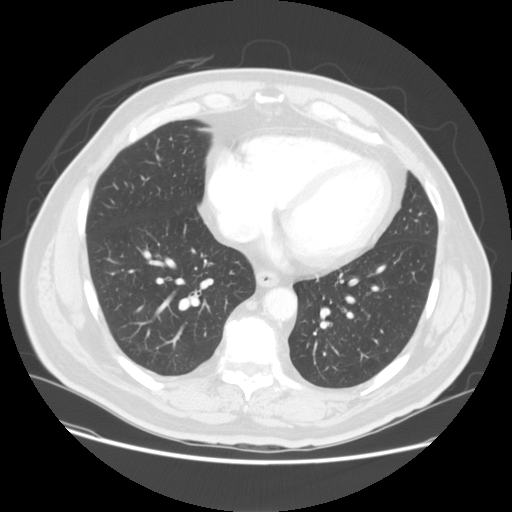
Axial slice 67 of 149 of a chest CT (slice 1 is the lowest), reconstructed with the STANDARD kernel at 120 kVp; 2.50 mm slice thickness and 400 mm image width.
No nodule of 3 mm or larger was outlined by any of the four readers on this slice.